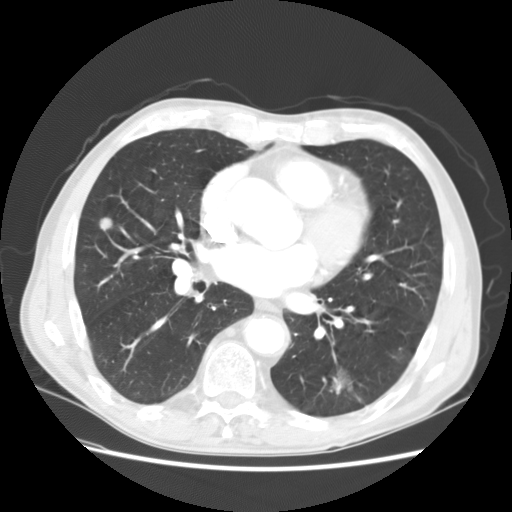
Axial chest CT slice 73 of 147 (counted from the lowest slice); tube voltage 120 kVp, convolution kernel STANDARD; slices 2.50 mm thick, image width 360 mm.
Two pulmonary nodules on this slice, listed from the image's left to its right. (1) Pulmonary nodule, outlined by all four readers. Box on this slice left=99, top=216, right=113, bottom=231, the union of the readers' outlines on this slice; longest diameter on this slice 10.1–12.1 mm across the four outlines. The readers' ratings, as ranges where they differ, for the whole nodule: texture from 4/5 to 5/5 (solid) across the four readers; margin from 4/5 to 5/5 (circumscribed) across the four readers; sphericity from 4/5 to 5/5 (round) across the four readers; calcification absent, all four readers agreeing; internal structure soft tissue, all four readers agreeing; subtlety from 3/5 to 5/5 across the four readers; malignancy likelihood rated between 2 and 4 out of 5 by the four readers. (2) Pulmonary nodule, outlined by all four readers, three of them on this slice. Box on this slice left=328, top=366, right=352, bottom=395, the union of the readers' outlines on this slice; the three outlines give a longest diameter on this slice between 10.8 and 21.3 mm. Ratings across the readers, for the whole nodule: texture from 3/5 (part-solid) to 5/5 (solid) across the four readers; margin from 2/5 to 5/5 (circumscribed) across the four readers; sphericity from 3/5 (ovoid) to 5/5 (round) across the four readers; calcification absent, all four readers agreeing; internal structure soft tissue, all four readers agreeing; subtlety 5/5 from all four readers; malignancy likelihood rated between 3 and 5 out of 5 by the four readers. Scale key (1–5): texture non-solid→solid, margin indistinct→circumscribed, sphericity linear→round, subtlety extremely subtle→obvious, malignancy likelihood highly unlikely→highly suspicious of cancer. Box edges are in pixels from the top-left corner of the image.